One axial slice (120 of 237, counting up from the lowest) of a chest CT acquired at 120 kVp with the STANDARD kernel; the image is 446 mm wide and the slice is 1.25 mm thick.
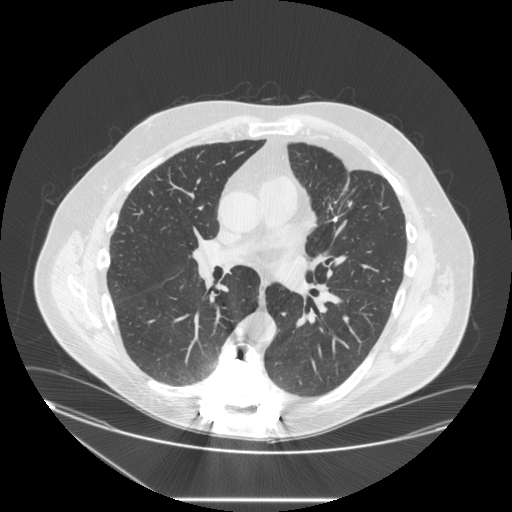
No nodule of 3 mm or larger was outlined by any of the four readers on this slice.